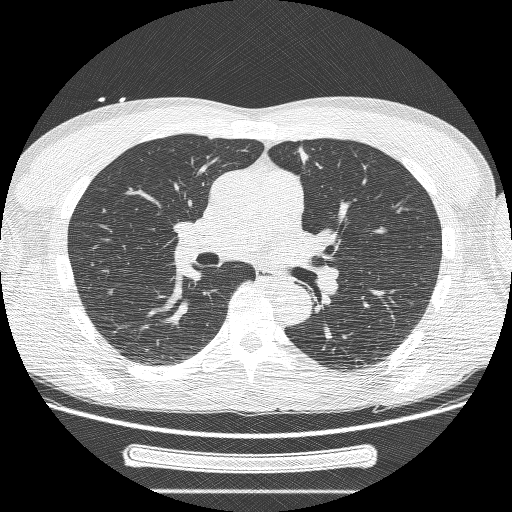
This is axial slice 138 of 244 (slice 1 is the lowest) of a chest CT; the image is 373 mm wide and the slice is 1.25 mm thick. Pulmonary nodule, outlined by three of the four readers, two of them on this slice. Box on this slice left=298, top=145, right=310, bottom=164, the union of the readers' outlines on this slice; longest diameter on this slice 12.0–14.1 mm across the two outlines. The readers' ratings, as ranges where they differ, for the whole nodule: texture from 3/5 (part-solid) to 5/5 (solid) across the three readers; margin from 1/5 (indistinct) to 3/5 across the three readers; sphericity from 2/5 to 4/5 across the three readers; calcification absent, all three readers agreeing; internal structure soft tissue from all three readers; subtlety 5/5, all three readers agreeing; malignancy likelihood from 3/5 to 5/5 across the three readers. Scale key (1–5): texture non-solid→solid, margin indistinct→circumscribed, sphericity linear→round, subtlety extremely subtle→obvious, malignancy likelihood highly unlikely→highly suspicious of cancer. Box edges are in pixels from the top-left corner of the image.
Tube voltage 120 kVp; convolution kernel BONE.